One axial slice (211 of 267, counting up from the lowest) of a chest CT acquired at 120 kVp with the BONE kernel; the image is 305 mm wide and the slice is 1.25 mm thick.
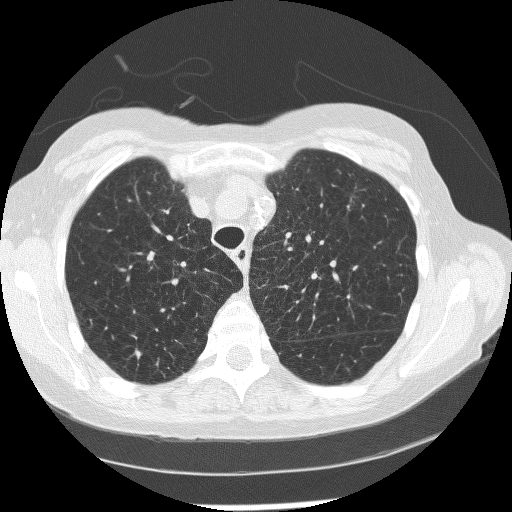
Pulmonary nodule outlined by all four readers; box left=134, top=348, right=142, bottom=360 (the union of the readers' outlines on this slice); median longest diameter on this slice 5.7 mm (readers' outlines 4.9–7.5 mm). Ratings, median across the readers with their spread, for the whole nodule: texture 5/5 (solid) at the median of four readers, spread 4/5 to 5/5 (solid); margin 4/5 at the median of four readers, spread 3/5 to 4/5; median sphericity 3/5 (ovoid) (readers ranged 2/5 to 3/5 (ovoid)); calcification absent from all four readers; internal structure soft tissue, all four readers agreeing; subtlety 4.5/5 at the median of four readers, spread 3–5; median malignancy likelihood 3/5 (readers ranged 3–4). Scale key (1–5): texture non-solid→solid, margin indistinct→circumscribed, sphericity linear→round, subtlety extremely subtle→obvious, malignancy likelihood highly unlikely→highly suspicious of cancer. Box edges are in pixels from the top-left corner of the image.